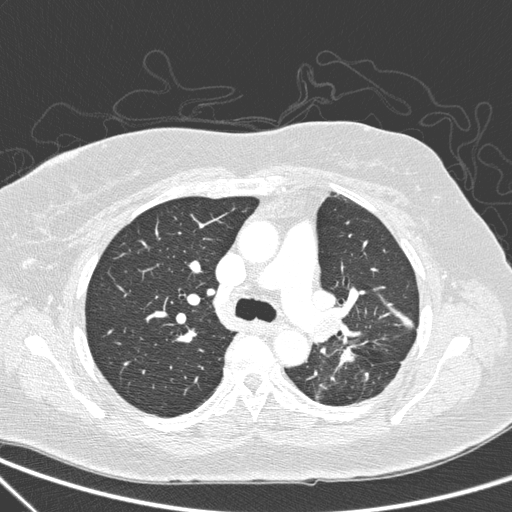
Axial chest CT slice 185 of 266 (counted from the lowest slice); 1.00 mm thick, image width 342 mm. Pulmonary nodule, outlined by one of the four readers. Box on this slice left=344, top=352, right=353, bottom=361, that reader's outline on this slice; longest diameter on this slice 8.0 mm. That reader's ratings, for the whole nodule: texture 5/5 (solid); margin 3/5; sphericity 2/5; calcification absent; internal structure soft tissue; subtlety 3/5; malignancy likelihood 4/5. Scale key (1–5): texture non-solid→solid, margin indistinct→circumscribed, sphericity linear→round, subtlety extremely subtle→obvious, malignancy likelihood highly unlikely→highly suspicious of cancer. Box edges are in pixels from the top-left corner of the image.
Scan settings: 120 kVp, D reconstruction kernel.